Axial chest CT slice 114 of 186 (counted from the lowest slice); tube voltage 120 kVp, convolution kernel B30f; slices 2.00 mm thick, image width 300 mm.
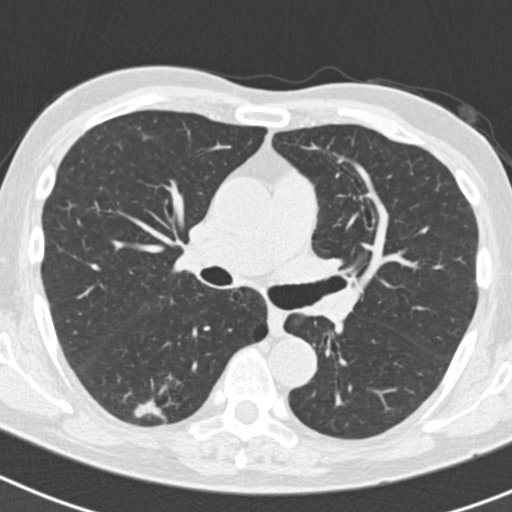
Two pulmonary nodules are outlined on this slice; from the image's left to its right: (1) Pulmonary nodule outlined by three of the four readers, two of them on this slice; box left=142, top=134, right=151, bottom=141 (the union of the readers' outlines on this slice); longest diameter on this slice 4.6 mm on average over the two outlines (3.4–5.8 mm). The readers' prevailing ratings and who disagreed, for the whole nodule: texture 5/5 (solid) by two of three readers; the rest gave 4/5 (one); margin 4/5 by two of three readers; the rest gave 5/5 (circumscribed) (one); sphericity 3/5 (ovoid) by two of three readers; the rest gave 4/5 (one); calcification absent, all three readers agreeing; internal structure soft tissue from all three readers; subtlety split among the readers: 2/5 (one), 3/5 (one), 4/5 (one); most readers (two of three) put malignancy likelihood at 2/5, others 3/5 (one). (2) Pulmonary nodule, outlined by three of the four readers. Box on this slice left=133, top=397, right=166, bottom=421, the union of the readers' outlines on this slice; longest diameter on this slice 19.3–20.2 mm across the three outlines. Ratings across the readers, for the whole nodule: texture from 4/5 to 5/5 (solid) across the three readers; margin from 3/5 to 4/5 across the three readers; sphericity from 2/5 to 4/5 across the three readers; calcification absent from all three readers; internal structure soft tissue from all three readers; subtlety 4–5/5 (the readers disagree); malignancy likelihood from 3/5 to 5/5 across the three readers. Scale key (1–5): texture non-solid→solid, margin indistinct→circumscribed, sphericity linear→round, subtlety extremely subtle→obvious, malignancy likelihood highly unlikely→highly suspicious of cancer. Box edges are in pixels from the top-left corner of the image.